One axial slice (372 of 490, counting up from the lowest) of a chest CT acquired at 120 kVp with the STANDARD kernel; the image is 280 mm wide and the slice is 1.25 mm thick.
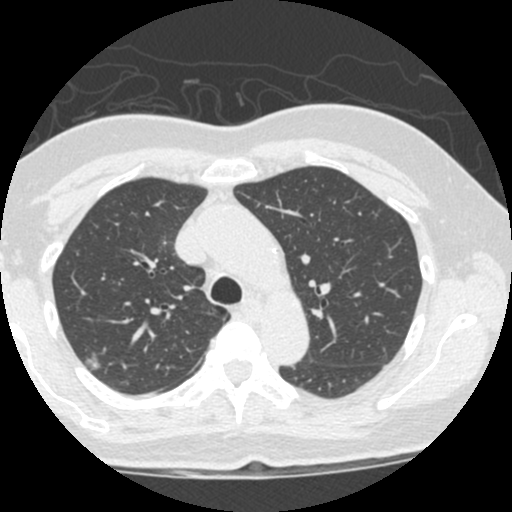
Pulmonary nodule outlined by three of the four readers; box left=85, top=351, right=101, bottom=371 (the union of the readers' outlines on this slice); the three outlines give a longest diameter on this slice between 10.1 and 11.0 mm. Ratings across the readers, for the whole nodule: texture from 1/5 (non-solid) to 5/5 (solid) across the three readers; margin from 2/5 to 4/5 across the three readers; sphericity from 3/5 (ovoid) to 5/5 (round) across the three readers; calcification absent, all three readers agreeing; internal structure soft tissue from all three readers; subtlety from 1/5 to 5/5 across the three readers; malignancy likelihood 2–5/5 (the readers disagree). Scale key (1–5): texture non-solid→solid, margin indistinct→circumscribed, sphericity linear→round, subtlety extremely subtle→obvious, malignancy likelihood highly unlikely→highly suspicious of cancer. Box edges are in pixels from the top-left corner of the image.